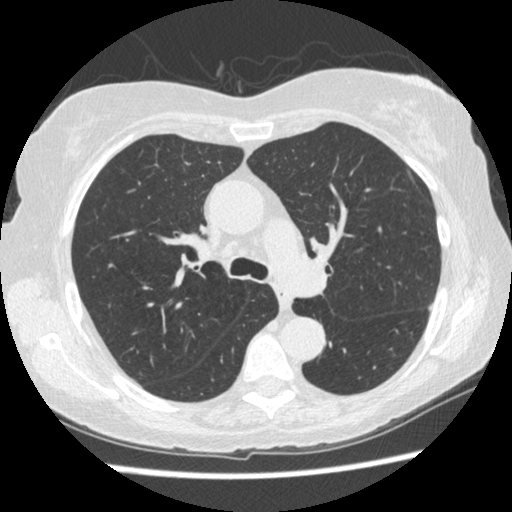
One axial slice (300 of 477, counting up from the lowest) of a chest CT acquired at 120 kVp with the STANDARD kernel; the image is 320 mm wide and the slice is 1.25 mm thick.
This slice carries no reader outline of a nodule 3 mm or larger.